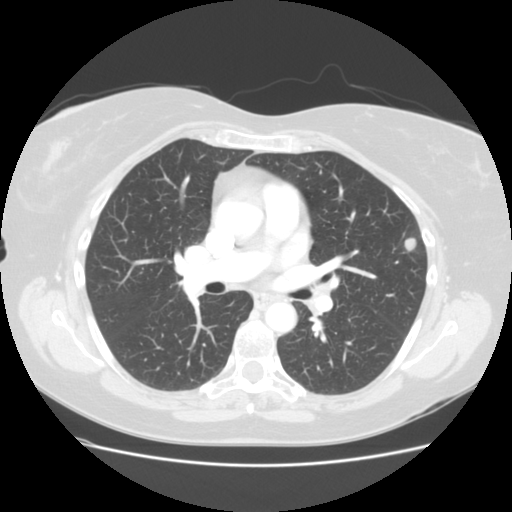
Axial chest CT slice 83 of 131 (counted from the lowest slice); 2.50 mm thick, image width 360 mm. Pulmonary nodule outlined by all four readers; box left=403, top=236, right=417, bottom=252 (the union of the readers' outlines on this slice); median longest diameter on this slice 10.9 mm (readers' outlines 10.7–12.0 mm). Median ratings and the readers' spread, for the whole nodule: texture 5/5 (solid) from all four readers; margin 4.5/5 at the median of four readers, spread 4/5 to 5/5 (circumscribed); median sphericity 4.5/5 (readers ranged 4/5 to 5/5 (round)); calcification absent, all four readers agreeing; internal structure soft tissue from all four readers; subtlety 4.5/5 at the median of four readers, spread 3–5; malignancy likelihood 3/5 at the median of four readers, spread 2–4. Scale key (1–5): texture non-solid→solid, margin indistinct→circumscribed, sphericity linear→round, subtlety extremely subtle→obvious, malignancy likelihood highly unlikely→highly suspicious of cancer. Box edges are in pixels from the top-left corner of the image.
Scan settings: 120 kVp, STANDARD reconstruction kernel.